Axial slice 103 of 268 of a chest CT (slice 1 is the lowest), reconstructed with the BONE kernel at 120 kVp; 1.25 mm slice thickness and 360 mm image width.
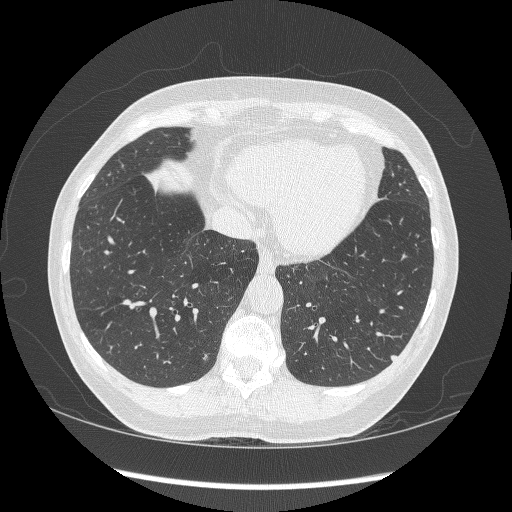
Pulmonary nodule, outlined by all four readers. Box on this slice left=391, top=354, right=397, bottom=362, the union of the readers' outlines on this slice; median longest diameter on this slice 5.1 mm (readers' outlines 5.1–5.7 mm). Ratings, median across the readers with their spread, for the whole nodule: texture 5/5 (solid) from all four readers; margin 5/5 (circumscribed) at the median of four readers, spread 4/5 to 5/5 (circumscribed); sphericity 4.5/5 at the median of four readers, spread 4/5 to 5/5 (round); calcification absent, all four readers agreeing; internal structure soft tissue from all four readers; subtlety 4/5 at the median of four readers, spread 3–5; median malignancy likelihood 3/5 (readers ranged 2–3). Scale key (1–5): texture non-solid→solid, margin indistinct→circumscribed, sphericity linear→round, subtlety extremely subtle→obvious, malignancy likelihood highly unlikely→highly suspicious of cancer. Box edges are in pixels from the top-left corner of the image.